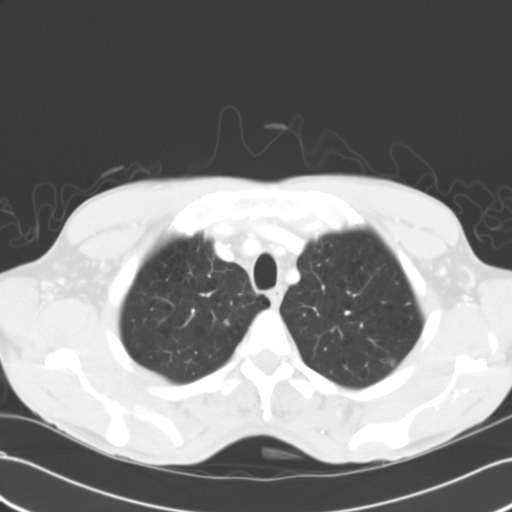
Chest CT, axial plane, 120 kVp, kernel B31f. Slice 124/137 from the bottom of the scan; thickness 5.00 mm; image width 354 mm.
Two pulmonary nodules are outlined on this slice; from the image's left to its right: (1) Pulmonary nodule at left=224, top=319, right=229, bottom=325 (box = the union of the readers' outlines on this slice), outlined by three of the four readers, two of them on this slice; the two outlines give a longest diameter on this slice between 3.7 and 5.0 mm. Ratings across the readers, for the whole nodule: texture from 4/5 to 5/5 (solid) across the three readers; margin from 4/5 to 5/5 (circumscribed) across the three readers; sphericity from 4/5 to 5/5 (round) across the three readers; calcification absent from all three readers; internal structure soft tissue from all three readers; subtlety from 3/5 to 4/5 across the three readers; malignancy likelihood rated between 2 and 3 out of 5 by the three readers. (2) Pulmonary nodule outlined by all four readers, three of them on this slice; box left=389, top=359, right=396, bottom=367 (the union of the readers' outlines on this slice); median longest diameter on this slice 5.6 mm (readers' outlines 5.0–6.5 mm). Ratings, median across the readers with their spread, for the whole nodule: median texture 5/5 (solid) (readers ranged 4/5 to 5/5 (solid)); median margin 4.5/5 (readers ranged 4/5 to 5/5 (circumscribed)); sphericity 3.5/5 at the median of four readers, spread 3/5 (ovoid) to 5/5 (round); calcification absent, all four readers agreeing; internal structure soft tissue from all four readers; median subtlety 4.5/5 (readers ranged 3–5); median malignancy likelihood 3/5 (readers ranged 2–4). Scale key (1–5): texture non-solid→solid, margin indistinct→circumscribed, sphericity linear→round, subtlety extremely subtle→obvious, malignancy likelihood highly unlikely→highly suspicious of cancer. Box edges are in pixels from the top-left corner of the image.